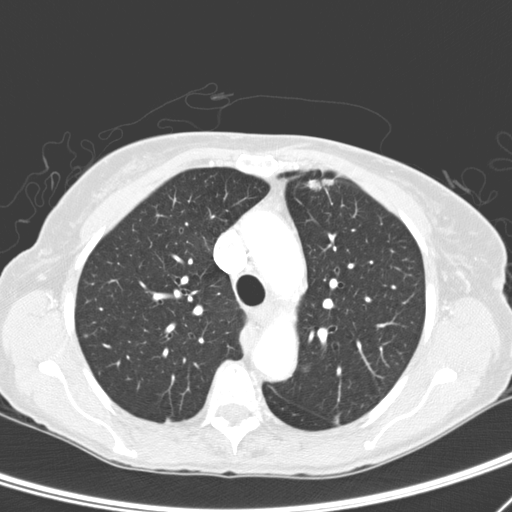
Slice 205/276 of a chest CT, counting up from the lowest; image width 316 mm, slice thickness 2.00 mm. Two pulmonary nodules on this slice, listed from the image's left to its right. (1) Pulmonary nodule, outlined by three of the four readers. Box on this slice left=305, top=177, right=337, bottom=191, the union of the readers' outlines on this slice; longest diameter on this slice 16.8–19.9 mm across the three outlines. Ratings across the readers, for the whole nodule: texture from 4/5 to 5/5 (solid) across the three readers; margin from 2/5 to 4/5 across the three readers; sphericity from 3/5 (ovoid) to 4/5 across the three readers; calcification absent, all three readers agreeing; internal structure soft tissue, all three readers agreeing; subtlety 5/5, all three readers agreeing; malignancy likelihood 5/5 from all three readers. (2) Pulmonary nodule outlined by two of the four readers, one of them on this slice; box left=334, top=417, right=337, bottom=423 (the one reader's outline on this slice); longest diameter on this slice 4.1 mm. The readers' ratings, as ranges where they differ, for the whole nodule: texture from 2/5 to 4/5 across the two readers; margin from 2/5 to 4/5 across the two readers; sphericity from 2/5 to 3/5 (ovoid) across the two readers; calcification absent from both readers; internal structure soft tissue from both readers; subtlety rated between 3 and 4 out of 5 by the two readers; malignancy likelihood 3/5, both readers agreeing. Scale key (1–5): texture non-solid→solid, margin indistinct→circumscribed, sphericity linear→round, subtlety extremely subtle→obvious, malignancy likelihood highly unlikely→highly suspicious of cancer. Box edges are in pixels from the top-left corner of the image.
Acquired at 120 kVp and reconstructed with the D kernel.